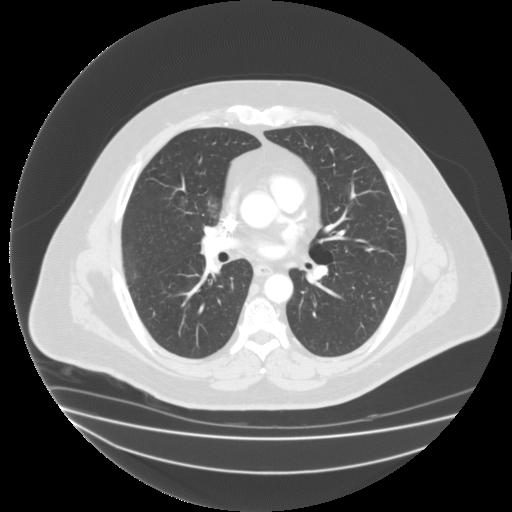
Slice 102/183 of a chest CT, counting up from the lowest; image width 484 mm, slice thickness 2.00 mm. Two pulmonary nodules are outlined on this slice; from the image's left to its right: (1) Pulmonary nodule outlined by two of the four readers, one of them on this slice; box left=179, top=197, right=187, bottom=207 (the one reader's outline on this slice); longest diameter on this slice 11.0 mm. Median ratings and the readers' spread, for the whole nodule: texture 1/5 (non-solid), both readers agreeing; margin 1/5 (indistinct) from both readers; sphericity 4/5 from both readers; calcification absent, both readers agreeing; internal structure split among the readers: soft tissue (one), fluid (one); median subtlety 3/5 (readers ranged 2–4); malignancy likelihood 3/5 from both readers. (2) Pulmonary nodule outlined by three of the four readers; box left=206, top=194, right=221, bottom=219 (the union of the readers' outlines on this slice); the three outlines give a longest diameter on this slice between 23.7 and 25.1 mm. The readers' ratings, as ranges where they differ, for the whole nodule: texture 1/5 (non-solid) from all three readers; margin from 2/5 to 3/5 across the three readers; sphericity from 3/5 (ovoid) to 4/5 across the three readers; calcification absent from all three readers; internal structure: soft tissue (two), fluid (one); subtlety rated between 2 and 5 out of 5 by the three readers; malignancy likelihood from 3/5 to 4/5 across the three readers. Scale key (1–5): texture non-solid→solid, margin indistinct→circumscribed, sphericity linear→round, subtlety extremely subtle→obvious, malignancy likelihood highly unlikely→highly suspicious of cancer. Box edges are in pixels from the top-left corner of the image.
Acquired at 135 kVp and reconstructed with the FC03 kernel.